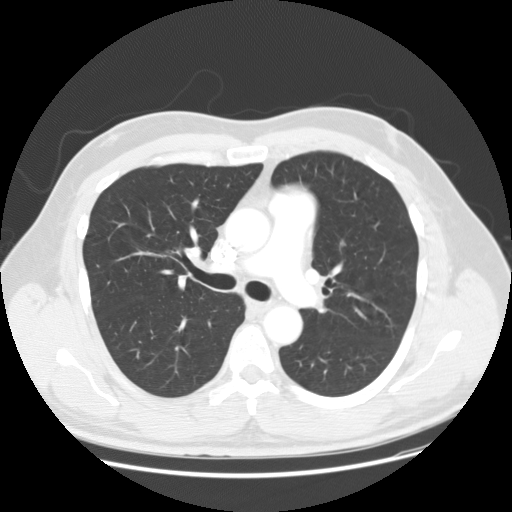
This is axial slice 90 of 143 (slice 1 is the lowest) of a chest CT; the image is 380 mm wide and the slice is 2.50 mm thick. Pulmonary nodule at left=338, top=239, right=347, bottom=246 (box = the union of the readers' outlines on this slice), outlined by all four readers; median longest diameter on this slice 6.4 mm (readers' outlines 5.4–7.3 mm). Ratings, median across the readers with their spread, for the whole nodule: texture 4.5/5 at the median of four readers, spread 1/5 (non-solid) to 5/5 (solid); median margin 3.5/5 (readers ranged 2/5 to 5/5 (circumscribed)); median sphericity 4/5 (readers ranged 3/5 (ovoid) to 4/5); calcification absent from all four readers; internal structure soft tissue from all four readers; subtlety 3/5 from all four readers; malignancy likelihood 2.5/5 at the median of four readers, spread 1–3. Scale key (1–5): texture non-solid→solid, margin indistinct→circumscribed, sphericity linear→round, subtlety extremely subtle→obvious, malignancy likelihood highly unlikely→highly suspicious of cancer. Box edges are in pixels from the top-left corner of the image.
Tube voltage 120 kVp; convolution kernel STANDARD.